Axial chest CT slice 178 of 238 (counted from the lowest slice); tube voltage 120 kVp, convolution kernel STANDARD; slices 1.25 mm thick, image width 340 mm.
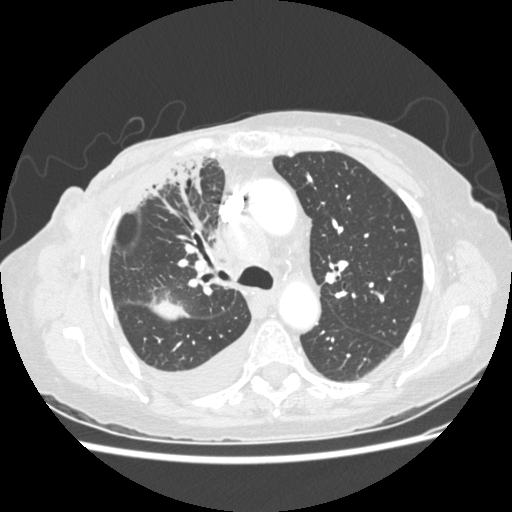
Pulmonary nodule outlined by two of the four readers; box left=147, top=299, right=189, bottom=321 (the union of the readers' outlines on this slice); the two outlines give a longest diameter on this slice between 21.0 and 29.4 mm. The readers' ratings, as ranges where they differ, for the whole nodule: texture 5/5 (solid) from both readers; margin from 4/5 to 5/5 (circumscribed) across the two readers; sphericity 4/5, both readers agreeing; calcification absent from both readers; internal structure soft tissue from both readers; subtlety 5/5 from both readers; malignancy likelihood rated between 3 and 5 out of 5 by the two readers. Scale key (1–5): texture non-solid→solid, margin indistinct→circumscribed, sphericity linear→round, subtlety extremely subtle→obvious, malignancy likelihood highly unlikely→highly suspicious of cancer. Box edges are in pixels from the top-left corner of the image.